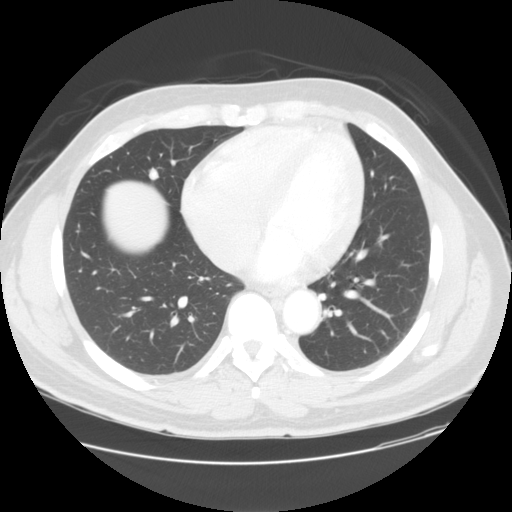
Chest CT, axial plane, 120 kVp, kernel STANDARD. Slice 62/144 from the bottom of the scan; thickness 2.50 mm; image width 400 mm.
Pulmonary nodule outlined by all four readers; box left=149, top=168, right=159, bottom=180 (the union of the readers' outlines on this slice); longest diameter on this slice 9.7 mm on average over the four outlines (9.4–10.0 mm). Ratings, by the readers' most common answer with dissent counted, for the whole nodule: texture 5/5 (solid), all four readers agreeing; margin split among the readers: 4/5 (two), 5/5 (circumscribed) (two); sphericity 4/5 by two of four readers; the rest gave 3/5 (ovoid) (one), 5/5 (round) (one); calcification absent by three of four readers, central calcification (one); internal structure soft tissue, all four readers agreeing; subtlety split among the readers: 4/5 (two), 5/5 (two); malignancy likelihood split among the readers: 1/5 (one), 2/5 (one), 3/5 (one), 4/5 (one). Scale key (1–5): texture non-solid→solid, margin indistinct→circumscribed, sphericity linear→round, subtlety extremely subtle→obvious, malignancy likelihood highly unlikely→highly suspicious of cancer. Box edges are in pixels from the top-left corner of the image.